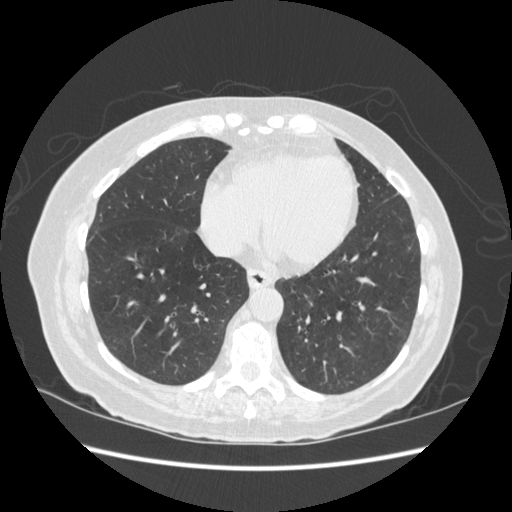
Slice 174/513 of a chest CT, counting up from the lowest; image width 360 mm, slice thickness 1.25 mm. Pulmonary nodule, outlined by two of the four readers. Box on this slice left=158, top=332, right=161, bottom=335, the union of the readers' outlines on this slice; longest diameter on this slice 2.2 mm on average over the two outlines (2.2 mm). The readers' prevailing ratings and who disagreed, for the whole nodule: texture split among the readers: 4/5 (one), 5/5 (solid) (one); margin 4/5 from both readers; sphericity split among the readers: 2/5 (one), 4/5 (one); calcification absent, both readers agreeing; internal structure soft tissue, both readers agreeing; subtlety 2/5, both readers agreeing; malignancy likelihood split among the readers: 1/5 (one), 2/5 (one). Scale key (1–5): texture non-solid→solid, margin indistinct→circumscribed, sphericity linear→round, subtlety extremely subtle→obvious, malignancy likelihood highly unlikely→highly suspicious of cancer. Box edges are in pixels from the top-left corner of the image.
Acquired at 120 kVp and reconstructed with the STANDARD kernel.